Chest CT, axial plane, 140 kVp, kernel BONE. Slice 102/130 from the bottom of the scan; thickness 2.50 mm; image width 305 mm.
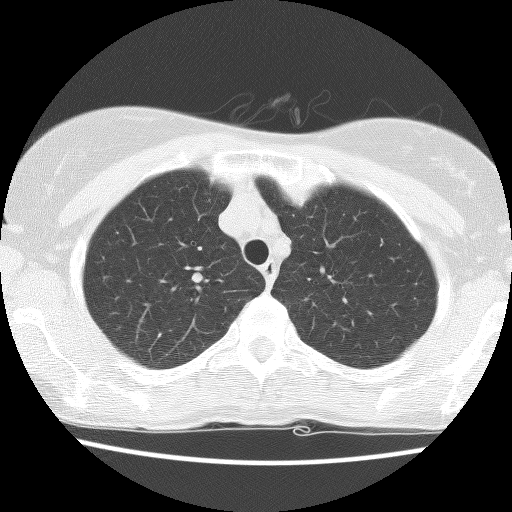
Pulmonary nodule outlined by all four readers; box left=191, top=272, right=203, bottom=283 (the union of the readers' outlines on this slice); the four outlines give a longest diameter on this slice between 5.9 and 8.1 mm. Ratings across the readers, for the whole nodule: texture 5/5 (solid), all four readers agreeing; margin 5/5 (circumscribed) from all four readers; sphericity from 4/5 to 5/5 (round) across the four readers; calcification absent, all four readers agreeing; internal structure soft tissue, all four readers agreeing; subtlety 3–5/5 (the readers disagree); malignancy likelihood 1–4/5 (the readers disagree). Scale key (1–5): texture non-solid→solid, margin indistinct→circumscribed, sphericity linear→round, subtlety extremely subtle→obvious, malignancy likelihood highly unlikely→highly suspicious of cancer. Box edges are in pixels from the top-left corner of the image.